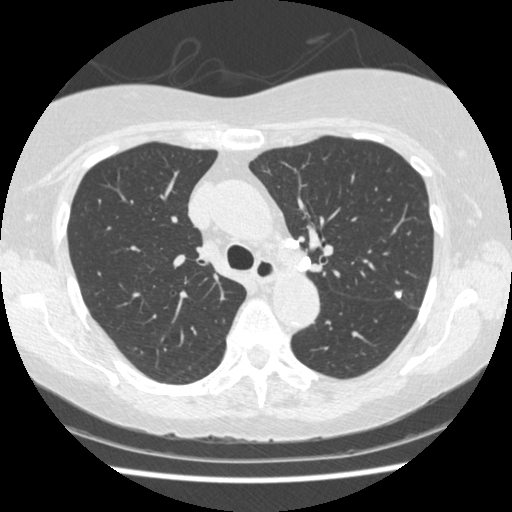
One axial slice (299 of 458, counting up from the lowest) of a chest CT acquired at 120 kVp with the STANDARD kernel; the image is 320 mm wide and the slice is 1.25 mm thick.
Three pulmonary nodules on this slice, listed from the image's left to its right. (1) Pulmonary nodule outlined by one of the four readers; box left=285, top=238, right=300, bottom=249 (that reader's outline on this slice); longest diameter on this slice 9.7 mm. That reader's ratings, for the whole nodule: texture 5/5 (solid); margin 5/5 (circumscribed); sphericity 4/5; calcification solid calcification; internal structure soft tissue; subtlety 4/5; malignancy likelihood 1/5. (2) Pulmonary nodule outlined by one of the four readers; box left=298, top=256, right=311, bottom=272 (that reader's outline on this slice); longest diameter on this slice 11.2 mm. That reader's ratings, for the whole nodule: texture 5/5 (solid); margin 5/5 (circumscribed); sphericity 5/5 (round); calcification solid calcification; internal structure soft tissue; subtlety 4/5; malignancy likelihood 1/5. (3) Pulmonary nodule, outlined by all four readers. Box on this slice left=395, top=291, right=402, bottom=299, the union of the readers' outlines on this slice; longest diameter on this slice 5.0 mm on average over the four outlines (4.0–5.8 mm). Ratings, by the readers' most common answer with dissent counted, for the whole nodule: most readers (three of four) put texture at 5/5 (solid), others 4/5 (one); margin 5/5 (circumscribed) by three of four readers; the rest gave 4/5 (one); sphericity split among the readers: 3/5 (ovoid) (two), 4/5 (two); calcification solid calcification by two of four readers, central calcification (one), absent (one); internal structure soft tissue from all four readers; subtlety split among the readers: 4/5 (two), 5/5 (two); malignancy likelihood 1/5 by three of four readers; the rest gave 3/5 (one). Scale key (1–5): texture non-solid→solid, margin indistinct→circumscribed, sphericity linear→round, subtlety extremely subtle→obvious, malignancy likelihood highly unlikely→highly suspicious of cancer. Box edges are in pixels from the top-left corner of the image.